One axial slice (165 of 300, counting up from the lowest) of a chest CT acquired at 120 kVp with the D kernel; the image is 335 mm wide and the slice is 1.00 mm thick.
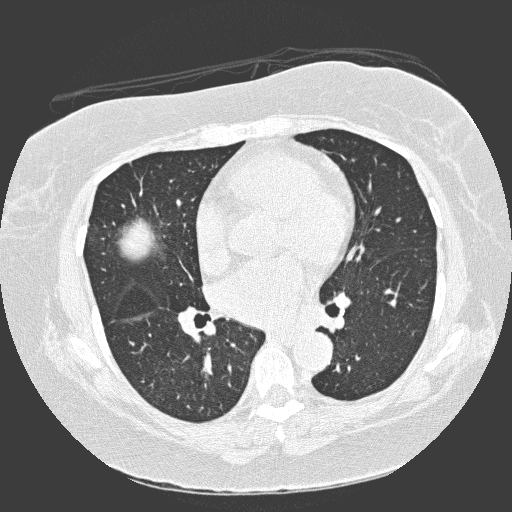
Pulmonary nodule at left=414, top=255, right=416, bottom=257 (box = the union of the readers' outlines on this slice), outlined by all four readers, two of them on this slice; median longest diameter on this slice 1.4 mm (readers' outlines 0.9–1.9 mm). Ratings, median across the readers with their spread, for the whole nodule: texture 5/5 (solid), all four readers agreeing; margin 5/5 (circumscribed) at the median of four readers, spread 4/5 to 5/5 (circumscribed); sphericity 4/5 at the median of four readers, spread 3/5 (ovoid) to 5/5 (round); calcification: absent (three), solid calcification (one); internal structure soft tissue from all four readers; median subtlety 4.5/5 (readers ranged 3–5); median malignancy likelihood 1.5/5 (readers ranged 1–3). Scale key (1–5): texture non-solid→solid, margin indistinct→circumscribed, sphericity linear→round, subtlety extremely subtle→obvious, malignancy likelihood highly unlikely→highly suspicious of cancer. Box edges are in pixels from the top-left corner of the image.